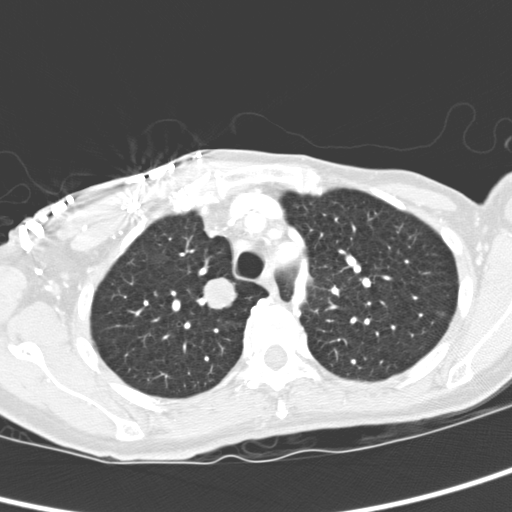
Axial chest CT slice 251 of 321 (counted from the lowest slice); tube voltage 120 kVp, convolution kernel D; slices 2.00 mm thick, image width 285 mm.
Pulmonary nodule outlined by all four readers; box left=202, top=277, right=239, bottom=310 (the union of the readers' outlines on this slice); longest diameter on this slice 18.5–21.5 mm across the four outlines. Ratings across the readers, for the whole nodule: texture 5/5 (solid) from all four readers; margin from 4/5 to 5/5 (circumscribed) across the four readers; sphericity from 4/5 to 5/5 (round) across the four readers; calcification absent from all four readers; internal structure soft tissue, all four readers agreeing; subtlety 5/5 from all four readers; malignancy likelihood 3–5/5 (the readers disagree). Scale key (1–5): texture non-solid→solid, margin indistinct→circumscribed, sphericity linear→round, subtlety extremely subtle→obvious, malignancy likelihood highly unlikely→highly suspicious of cancer. Box edges are in pixels from the top-left corner of the image.